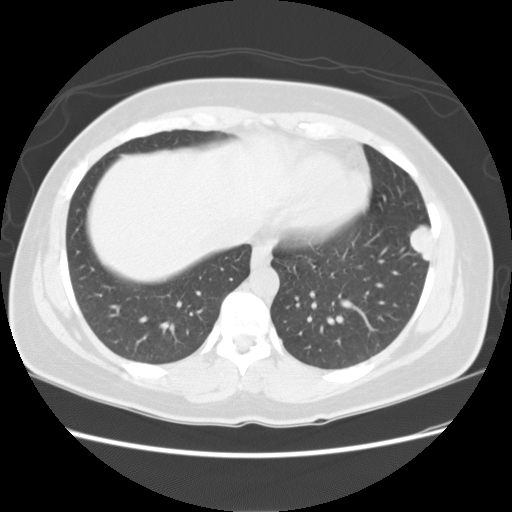
Axial chest CT slice 52 of 127 (counted from the lowest slice); 2.50 mm thick, image width 360 mm. Pulmonary nodule, outlined by all four readers. Box on this slice left=410, top=225, right=432, bottom=263, the union of the readers' outlines on this slice; median longest diameter on this slice 25.3 mm (readers' outlines 25.0–27.8 mm). Median ratings and the readers' spread, for the whole nodule: texture 5/5 (solid) from all four readers; median margin 5/5 (circumscribed) (readers ranged 4/5 to 5/5 (circumscribed)); median sphericity 3/5 (ovoid) (readers ranged 3/5 (ovoid) to 5/5 (round)); calcification absent from all four readers; internal structure soft tissue, all four readers agreeing; subtlety 5/5 from all four readers; malignancy likelihood 4.5/5 at the median of four readers, spread 3–5. Scale key (1–5): texture non-solid→solid, margin indistinct→circumscribed, sphericity linear→round, subtlety extremely subtle→obvious, malignancy likelihood highly unlikely→highly suspicious of cancer. Box edges are in pixels from the top-left corner of the image.
Scan settings: 120 kVp, STANDARD reconstruction kernel.